Axial slice 243 of 408 of a chest CT (slice 1 is the lowest), reconstructed with the B30f kernel at 120 kVp; 0.75 mm slice thickness and 272 mm image width.
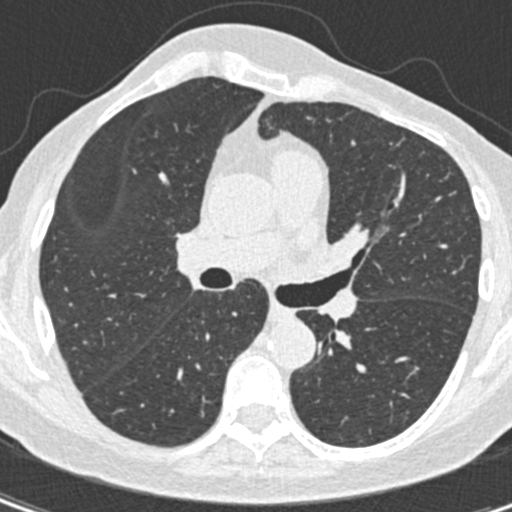
Pulmonary nodule at left=132, top=169, right=137, bottom=175 (box = that reader's outline on this slice), outlined by one of the four readers; longest diameter on this slice 3.6 mm. Ratings by that reader, for the whole nodule: texture 5/5 (solid); margin 5/5 (circumscribed); sphericity 5/5 (round); calcification absent; internal structure soft tissue; subtlety 4/5; malignancy likelihood 2/5. Scale key (1–5): texture non-solid→solid, margin indistinct→circumscribed, sphericity linear→round, subtlety extremely subtle→obvious, malignancy likelihood highly unlikely→highly suspicious of cancer. Box edges are in pixels from the top-left corner of the image.